Chest CT, axial plane, 120 kVp, kernel STANDARD. Slice 390/465 from the bottom of the scan; thickness 1.25 mm; image width 360 mm.
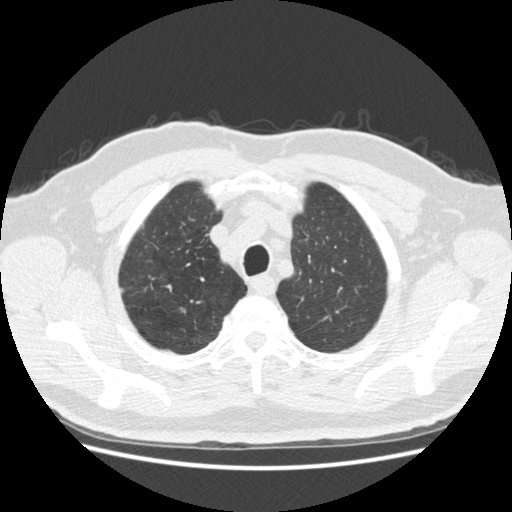
Pulmonary nodule, outlined by all four readers. Box on this slice left=119, top=286, right=125, bottom=294, the union of the readers' outlines on this slice; median longest diameter on this slice 4.6 mm (readers' outlines 3.5–6.6 mm). Median ratings and the readers' spread, for the whole nodule: texture 5/5 (solid) from all four readers; margin 5/5 (circumscribed) at the median of four readers, spread 4/5 to 5/5 (circumscribed); median sphericity 3.5/5 (readers ranged 3/5 (ovoid) to 5/5 (round)); calcification absent from all four readers; internal structure soft tissue from all four readers; subtlety 5/5 at the median of four readers, spread 4–5; malignancy likelihood 4/5 at the median of four readers, spread 2–5. Scale key (1–5): texture non-solid→solid, margin indistinct→circumscribed, sphericity linear→round, subtlety extremely subtle→obvious, malignancy likelihood highly unlikely→highly suspicious of cancer. Box edges are in pixels from the top-left corner of the image.